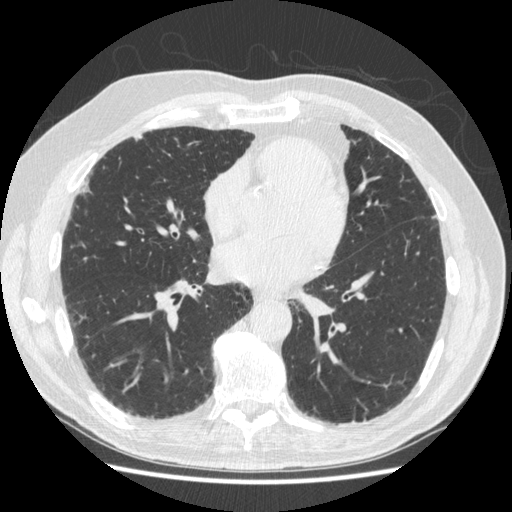
This is axial slice 226 of 497 (slice 1 is the lowest) of a chest CT; the image is 360 mm wide and the slice is 1.25 mm thick. Pulmonary nodule outlined by all four readers, one of them on this slice; box left=132, top=132, right=143, bottom=143 (the one reader's outline on this slice); longest diameter on this slice 8.8 mm. The readers' prevailing ratings and who disagreed, for the whole nodule: texture 5/5 (solid) by three of four readers; the rest gave 1/5 (non-solid) (one); margin 3/5 by two of four readers; the rest gave 2/5 (one), 4/5 (one); sphericity 3/5 (ovoid) by two of four readers; the rest gave 4/5 (one), 5/5 (round) (one); calcification absent, all four readers agreeing; internal structure soft tissue from all four readers; subtlety 4/5 by two of four readers; the rest gave 1/5 (one), 5/5 (one); malignancy likelihood 3/5 by two of four readers; the rest gave 2/5 (one), 4/5 (one). Scale key (1–5): texture non-solid→solid, margin indistinct→circumscribed, sphericity linear→round, subtlety extremely subtle→obvious, malignancy likelihood highly unlikely→highly suspicious of cancer. Box edges are in pixels from the top-left corner of the image.
Tube voltage 120 kVp; convolution kernel STANDARD.